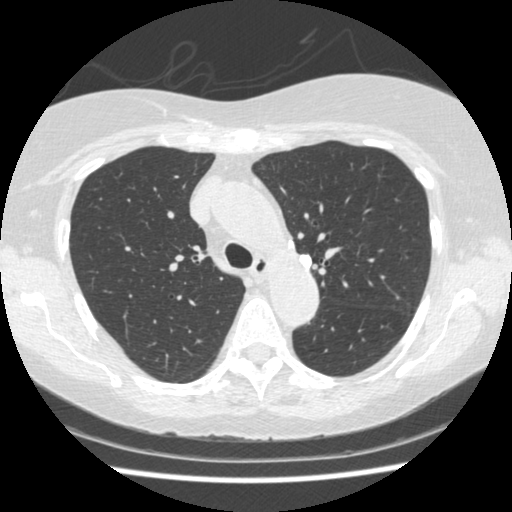
Chest CT, axial plane, 120 kVp, kernel STANDARD. Slice 308/458 from the bottom of the scan; thickness 1.25 mm; image width 320 mm.
Two pulmonary nodules on this slice, listed from the image's left to its right. (1) Pulmonary nodule, outlined by one of the four readers. Box on this slice left=288, top=239, right=295, bottom=249, that reader's outline on this slice; longest diameter on this slice 6.7 mm. Ratings by that reader, for the whole nodule: texture 5/5 (solid); margin 5/5 (circumscribed); sphericity 4/5; calcification solid calcification; internal structure soft tissue; subtlety 4/5; malignancy likelihood 1/5. (2) Pulmonary nodule outlined by one of the four readers; box left=299, top=254, right=312, bottom=269 (that reader's outline on this slice); longest diameter on this slice 10.3 mm. Ratings by that reader, for the whole nodule: texture 5/5 (solid); margin 5/5 (circumscribed); sphericity 5/5 (round); calcification solid calcification; internal structure soft tissue; subtlety 4/5; malignancy likelihood 1/5. Scale key (1–5): texture non-solid→solid, margin indistinct→circumscribed, sphericity linear→round, subtlety extremely subtle→obvious, malignancy likelihood highly unlikely→highly suspicious of cancer. Box edges are in pixels from the top-left corner of the image.